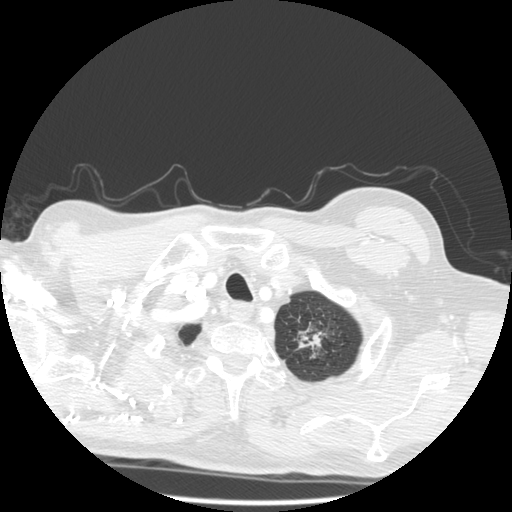
Chest CT, axial plane, 140 kVp, kernel STANDARD. Slice 474/501 from the bottom of the scan; thickness 1.25 mm; image width 360 mm.
Pulmonary nodule at left=299, top=332, right=322, bottom=350 (box = the union of the readers' outlines on this slice), outlined by three of the four readers; longest diameter on this slice 7.0–20.1 mm across the three outlines. Ratings across the readers, for the whole nodule: texture from 4/5 to 5/5 (solid) across the three readers; margin from 1/5 (indistinct) to 5/5 (circumscribed) across the three readers; sphericity from 2/5 to 5/5 (round) across the three readers; calcification absent from all three readers; internal structure soft tissue, all three readers agreeing; subtlety 5/5, all three readers agreeing; malignancy likelihood from 4/5 to 5/5 across the three readers. Scale key (1–5): texture non-solid→solid, margin indistinct→circumscribed, sphericity linear→round, subtlety extremely subtle→obvious, malignancy likelihood highly unlikely→highly suspicious of cancer. Box edges are in pixels from the top-left corner of the image.